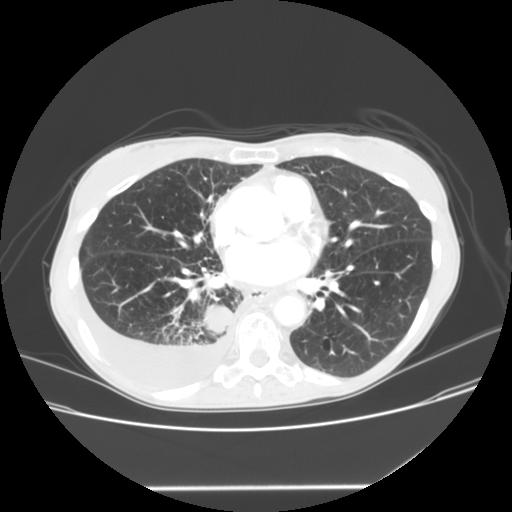
Axial chest CT slice 62 of 133 (counted from the lowest slice); tube voltage 120 kVp, convolution kernel STANDARD; slices 2.50 mm thick, image width 360 mm.
Pulmonary nodule at left=205, top=304, right=233, bottom=334 (box = the union of the readers' outlines on this slice), outlined by two of the four readers; median longest diameter on this slice 21.9 mm (readers' outlines 21.2–22.7 mm). Median ratings and the readers' spread, for the whole nodule: median texture 4.5/5 (readers ranged 4/5 to 5/5 (solid)); margin 5/5 (circumscribed), both readers agreeing; sphericity 4.5/5 at the median of two readers, spread 4/5 to 5/5 (round); calcification absent from both readers; internal structure soft tissue from both readers; subtlety 5/5, both readers agreeing; malignancy likelihood 2.5/5 at the median of two readers, spread 2–3. Scale key (1–5): texture non-solid→solid, margin indistinct→circumscribed, sphericity linear→round, subtlety extremely subtle→obvious, malignancy likelihood highly unlikely→highly suspicious of cancer. Box edges are in pixels from the top-left corner of the image.